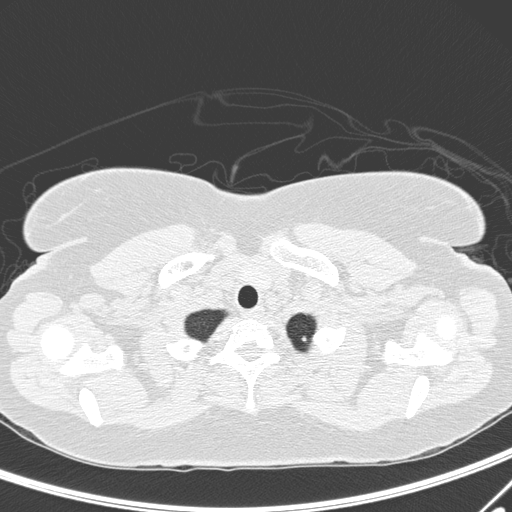
Axial slice 223 of 231 of a chest CT (slice 1 is the lowest), reconstructed with the D kernel at 120 kVp; 1.00 mm slice thickness and 341 mm image width.
Pulmonary nodule outlined by one of the four readers; box left=301, top=335, right=308, bottom=341 (that reader's outline on this slice); longest diameter on this slice 5.7 mm. Ratings by that reader, for the whole nodule: texture 5/5 (solid); margin 5/5 (circumscribed); sphericity 5/5 (round); calcification absent; internal structure soft tissue; subtlety 4/5; malignancy likelihood 1/5. Scale key (1–5): texture non-solid→solid, margin indistinct→circumscribed, sphericity linear→round, subtlety extremely subtle→obvious, malignancy likelihood highly unlikely→highly suspicious of cancer. Box edges are in pixels from the top-left corner of the image.